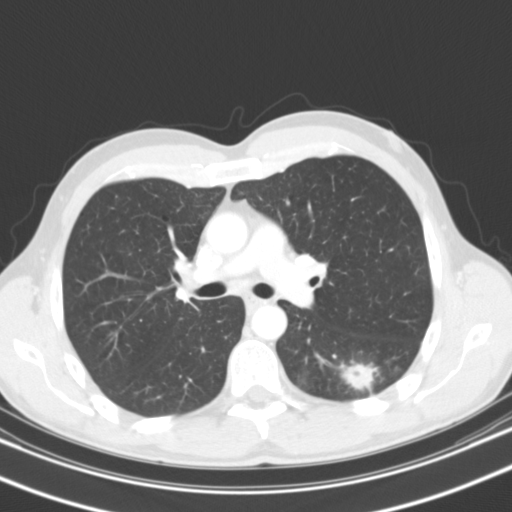
Axial chest CT slice 72 of 119 (counted from the lowest slice); 3.00 mm thick, image width 333 mm. Pulmonary nodule outlined by all four readers; box left=339, top=360, right=378, bottom=393 (the union of the readers' outlines on this slice); the four outlines give a longest diameter on this slice between 23.6 and 27.6 mm. The readers' ratings, as ranges where they differ, for the whole nodule: texture from 4/5 to 5/5 (solid) across the four readers; margin from 1/5 (indistinct) to 4/5 across the four readers; sphericity from 3/5 (ovoid) to 5/5 (round) across the four readers; calcification absent from all four readers; internal structure: soft tissue (three), air (one); subtlety 5/5 from all four readers; malignancy likelihood rated between 2 and 5 out of 5 by the four readers. Scale key (1–5): texture non-solid→solid, margin indistinct→circumscribed, sphericity linear→round, subtlety extremely subtle→obvious, malignancy likelihood highly unlikely→highly suspicious of cancer. Box edges are in pixels from the top-left corner of the image.
Tube voltage 130 kVp; convolution kernel B31s.